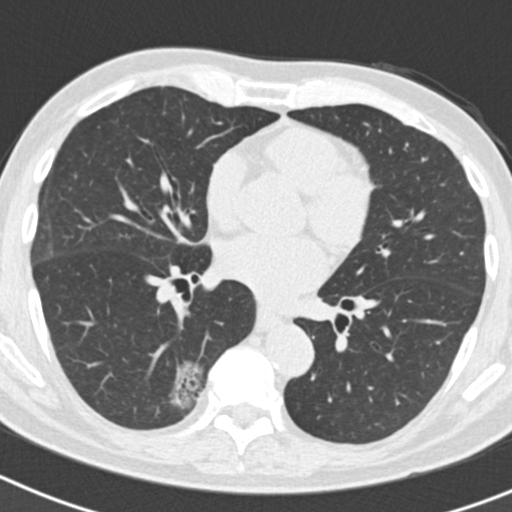
Axial chest CT slice 95 of 186 (counted from the lowest slice); tube voltage 120 kVp, convolution kernel B30f; slices 2.00 mm thick, image width 300 mm.
Pulmonary nodule outlined by one of the four readers; box left=171, top=362, right=202, bottom=408 (that reader's outline on this slice); longest diameter on this slice 27.5 mm. Ratings by that reader, for the whole nodule: texture 1/5 (non-solid); margin 2/5; sphericity 4/5; calcification absent; internal structure soft tissue; subtlety 5/5; malignancy likelihood 3/5. Scale key (1–5): texture non-solid→solid, margin indistinct→circumscribed, sphericity linear→round, subtlety extremely subtle→obvious, malignancy likelihood highly unlikely→highly suspicious of cancer. Box edges are in pixels from the top-left corner of the image.